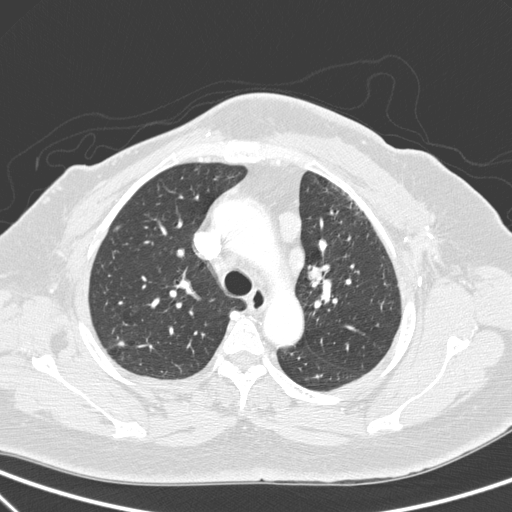
One axial slice (209 of 272, counting up from the lowest) of a chest CT acquired at 140 kVp with the D kernel; the image is 346 mm wide and the slice is 1.00 mm thick.
Pulmonary nodule outlined by all four readers; box left=118, top=341, right=125, bottom=347 (the union of the readers' outlines on this slice); the four outlines give a longest diameter on this slice between 3.6 and 5.8 mm. The readers' ratings, as ranges where they differ, for the whole nodule: texture from 4/5 to 5/5 (solid) across the four readers; margin from 3/5 to 4/5 across the four readers; sphericity from 3/5 (ovoid) to 4/5 across the four readers; calcification absent from all four readers; internal structure soft tissue from all four readers; subtlety 2–5/5 (the readers disagree); malignancy likelihood from 2/5 to 5/5 across the four readers. Scale key (1–5): texture non-solid→solid, margin indistinct→circumscribed, sphericity linear→round, subtlety extremely subtle→obvious, malignancy likelihood highly unlikely→highly suspicious of cancer. Box edges are in pixels from the top-left corner of the image.